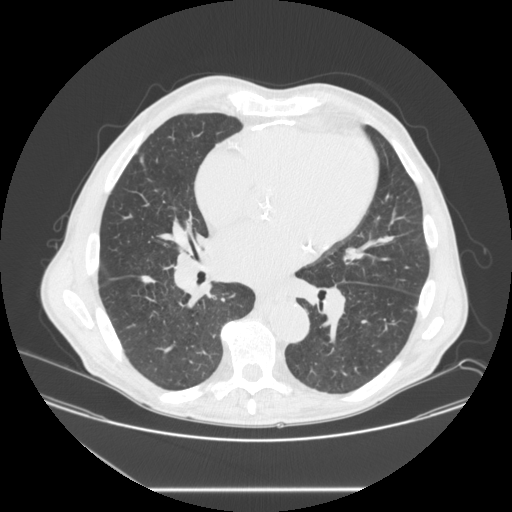
Axial chest CT slice 115 of 245 (counted from the lowest slice); tube voltage 120 kVp, convolution kernel STANDARD; slices 1.25 mm thick, image width 427 mm.
Pulmonary nodule, outlined by three of the four readers. Box on this slice left=140, top=275, right=156, bottom=283, the union of the readers' outlines on this slice; longest diameter on this slice 12.1 mm on average over the three outlines (11.2–13.5 mm). Ratings, by the readers' most common answer with dissent counted, for the whole nodule: texture 5/5 (solid), all three readers agreeing; margin 5/5 (circumscribed) by two of three readers; the rest gave 4/5 (one); sphericity 3/5 (ovoid), all three readers agreeing; calcification absent, all three readers agreeing; internal structure soft tissue from all three readers; most readers (two of three) put subtlety at 4/5, others 5/5 (one); malignancy likelihood 3/5 by two of three readers; the rest gave 2/5 (one). Scale key (1–5): texture non-solid→solid, margin indistinct→circumscribed, sphericity linear→round, subtlety extremely subtle→obvious, malignancy likelihood highly unlikely→highly suspicious of cancer. Box edges are in pixels from the top-left corner of the image.